Axial chest CT slice 231 of 369 (counted from the lowest slice); tube voltage 120 kVp, convolution kernel STANDARD; slices 1.25 mm thick, image width 360 mm.
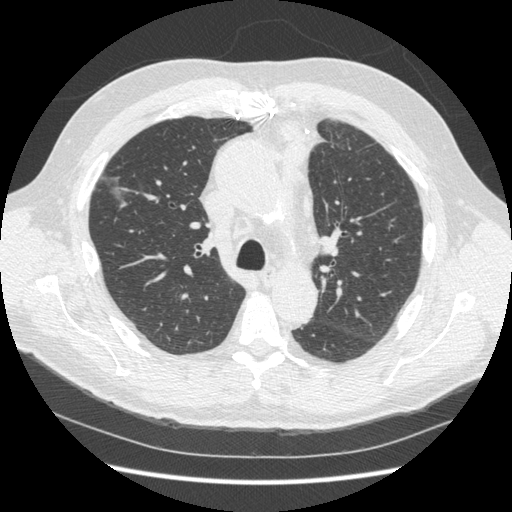
Pulmonary nodule outlined by one of the four readers; box left=100, top=174, right=125, bottom=203 (that reader's outline on this slice); longest diameter on this slice 23.8 mm. Ratings by that reader, for the whole nodule: texture 1/5 (non-solid); margin 1/5 (indistinct); sphericity 3/5 (ovoid); calcification absent; internal structure soft tissue; subtlety 3/5; malignancy likelihood 3/5. Scale key (1–5): texture non-solid→solid, margin indistinct→circumscribed, sphericity linear→round, subtlety extremely subtle→obvious, malignancy likelihood highly unlikely→highly suspicious of cancer. Box edges are in pixels from the top-left corner of the image.